One axial slice (95 of 133, counting up from the lowest) of a chest CT acquired at 120 kVp with the STANDARD kernel; the image is 360 mm wide and the slice is 2.50 mm thick.
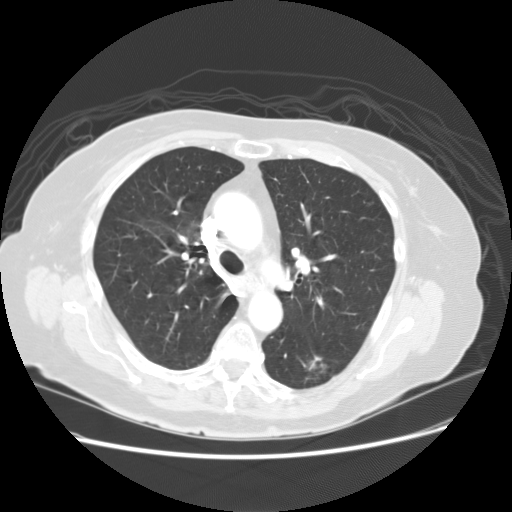
Pulmonary nodule outlined by all four readers, one of them on this slice; box left=308, top=362, right=327, bottom=370 (the one reader's outline on this slice); longest diameter on this slice 13.5 mm. Ratings across the readers, for the whole nodule: texture from 4/5 to 5/5 (solid) across the four readers; margin from 2/5 to 4/5 across the four readers; sphericity from 3/5 (ovoid) to 5/5 (round) across the four readers; calcification absent from all four readers; internal structure soft tissue from all four readers; subtlety 5/5, all four readers agreeing; malignancy likelihood 4–5/5 (the readers disagree). Scale key (1–5): texture non-solid→solid, margin indistinct→circumscribed, sphericity linear→round, subtlety extremely subtle→obvious, malignancy likelihood highly unlikely→highly suspicious of cancer. Box edges are in pixels from the top-left corner of the image.